Axial chest CT slice 307 of 416 (counted from the lowest slice); tube voltage 120 kVp, convolution kernel B70f; slices 2.00 mm thick, image width 370 mm.
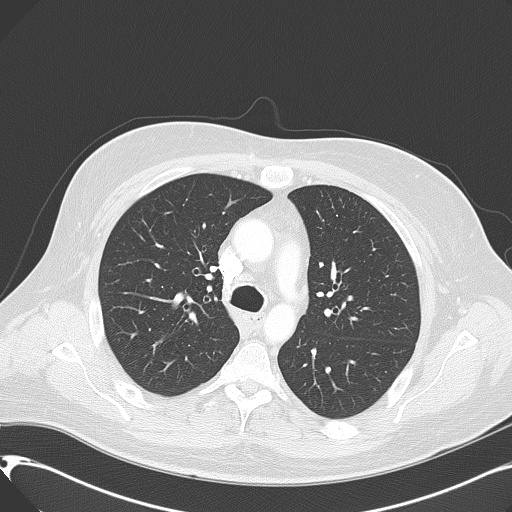
The readers outlined no nodule of 3 mm or more on this slice.